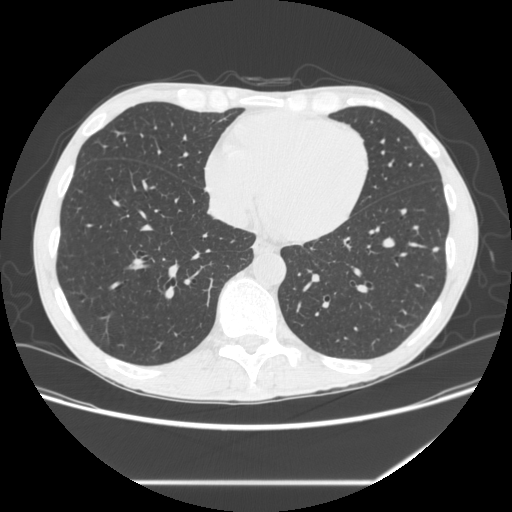
One axial slice (105 of 301, counting up from the lowest) of a chest CT acquired at 120 kVp with the STANDARD kernel; the image is 385 mm wide and the slice is 1.25 mm thick.
Pulmonary nodule, outlined by all four readers. Box on this slice left=431, top=247, right=440, bottom=253, the union of the readers' outlines on this slice; longest diameter on this slice 6.1 mm on average over the four outlines (4.4–7.4 mm). The readers' prevailing ratings and who disagreed, for the whole nodule: texture 5/5 (solid) by three of four readers; the rest gave 4/5 (one); margin split among the readers: 4/5 (two), 5/5 (circumscribed) (two); sphericity split among the readers: 3/5 (ovoid) (two), 4/5 (two); calcification absent from all four readers; internal structure soft tissue, all four readers agreeing; subtlety 4/5 by three of four readers; the rest gave 2/5 (one); malignancy likelihood 2/5 from all four readers. Scale key (1–5): texture non-solid→solid, margin indistinct→circumscribed, sphericity linear→round, subtlety extremely subtle→obvious, malignancy likelihood highly unlikely→highly suspicious of cancer. Box edges are in pixels from the top-left corner of the image.